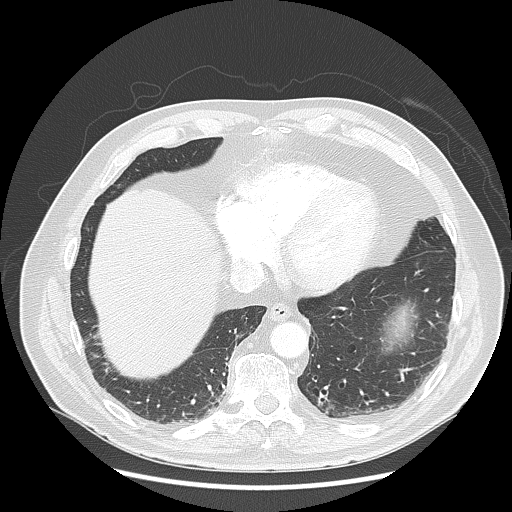
This is axial slice 55 of 143 (slice 1 is the lowest) of a chest CT; the image is 400 mm wide and the slice is 2.50 mm thick. Pulmonary nodule at left=325, top=407, right=329, bottom=415 (box = the one reader's outline on this slice), outlined by three of the four readers, one of them on this slice; longest diameter on this slice 6.4 mm. Median ratings and the readers' spread, for the whole nodule: texture 5/5 (solid) from all three readers; median margin 4/5 (readers ranged 4/5 to 5/5 (circumscribed)); median sphericity 3/5 (ovoid) (readers ranged 2/5 to 5/5 (round)); calcification: absent (two), solid calcification (one); internal structure soft tissue from all three readers; median subtlety 3/5 (readers ranged 3–5); median malignancy likelihood 3/5 (readers ranged 1–3). Scale key (1–5): texture non-solid→solid, margin indistinct→circumscribed, sphericity linear→round, subtlety extremely subtle→obvious, malignancy likelihood highly unlikely→highly suspicious of cancer. Box edges are in pixels from the top-left corner of the image.
Acquired at 120 kVp and reconstructed with the LUNG kernel.